One axial slice (134 of 436, counting up from the lowest) of a chest CT acquired at 120 kVp with the STANDARD kernel; the image is 360 mm wide and the slice is 1.25 mm thick.
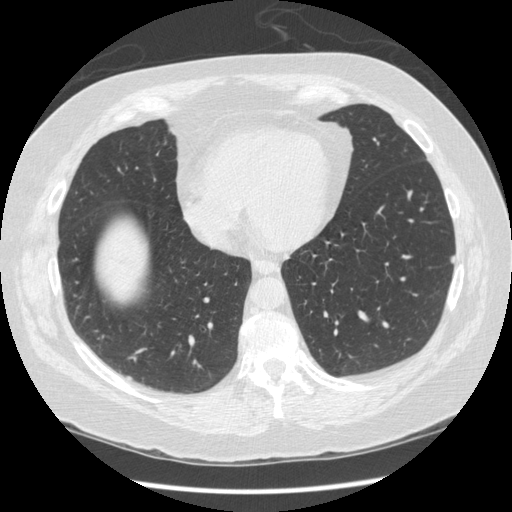
Pulmonary nodule outlined by three of the four readers; box left=450, top=254, right=455, bottom=264 (the union of the readers' outlines on this slice); longest diameter on this slice 6.3 mm on average over the three outlines (5.7–6.7 mm). Ratings, by the readers' most common answer with dissent counted, for the whole nodule: texture 5/5 (solid) from all three readers; most readers (two of three) put margin at 4/5, others 5/5 (circumscribed) (one); sphericity split among the readers: 2/5 (one), 3/5 (ovoid) (one), 4/5 (one); calcification absent from all three readers; internal structure soft tissue, all three readers agreeing; most readers (two of three) put subtlety at 5/5, others 3/5 (one); malignancy likelihood 2/5 by two of three readers; the rest gave 3/5 (one). Scale key (1–5): texture non-solid→solid, margin indistinct→circumscribed, sphericity linear→round, subtlety extremely subtle→obvious, malignancy likelihood highly unlikely→highly suspicious of cancer. Box edges are in pixels from the top-left corner of the image.